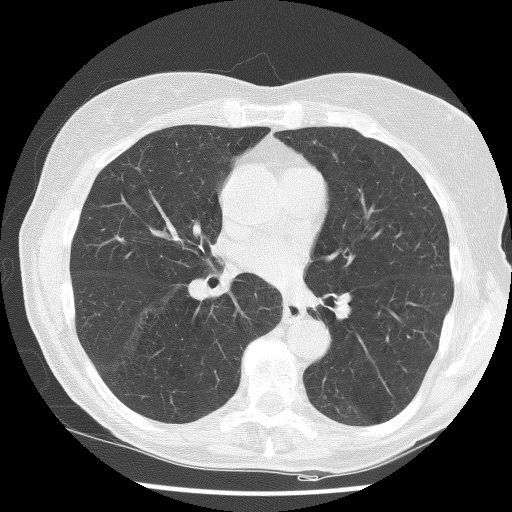
Slice 63/122 of a chest CT, counting up from the lowest; image width 315 mm, slice thickness 2.50 mm. Pulmonary nodule at left=322, top=395, right=327, bottom=399 (box = that reader's outline on this slice), outlined by one of the four readers; longest diameter on this slice 3.9 mm. Ratings by that reader, for the whole nodule: texture 5/5 (solid); margin 5/5 (circumscribed); sphericity 4/5; calcification absent; internal structure soft tissue; subtlety 3/5; malignancy likelihood 3/5. Scale key (1–5): texture non-solid→solid, margin indistinct→circumscribed, sphericity linear→round, subtlety extremely subtle→obvious, malignancy likelihood highly unlikely→highly suspicious of cancer. Box edges are in pixels from the top-left corner of the image.
Tube voltage 140 kVp; convolution kernel BONE.